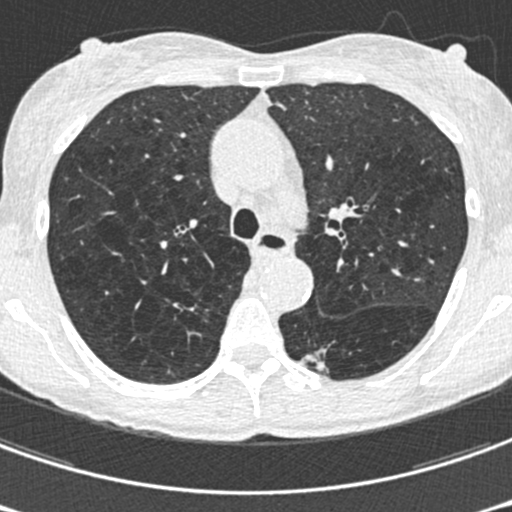
Slice 428/633 of a chest CT, counting up from the lowest; image width 277 mm, slice thickness 0.60 mm. Pulmonary nodule, outlined by one of the four readers. Box on this slice left=299, top=350, right=329, bottom=374, that reader's outline on this slice; longest diameter on this slice 17.7 mm. That reader's ratings, for the whole nodule: texture 5/5 (solid); margin 1/5 (indistinct); sphericity 2/5; calcification absent; internal structure soft tissue; subtlety 4/5; malignancy likelihood 3/5. Scale key (1–5): texture non-solid→solid, margin indistinct→circumscribed, sphericity linear→round, subtlety extremely subtle→obvious, malignancy likelihood highly unlikely→highly suspicious of cancer. Box edges are in pixels from the top-left corner of the image.
Scan settings: 120 kVp, B30f reconstruction kernel.